Axial slice 173 of 376 of a chest CT (slice 1 is the lowest), reconstructed with the B30f kernel at 120 kVp; 0.75 mm slice thickness and 236 mm image width.
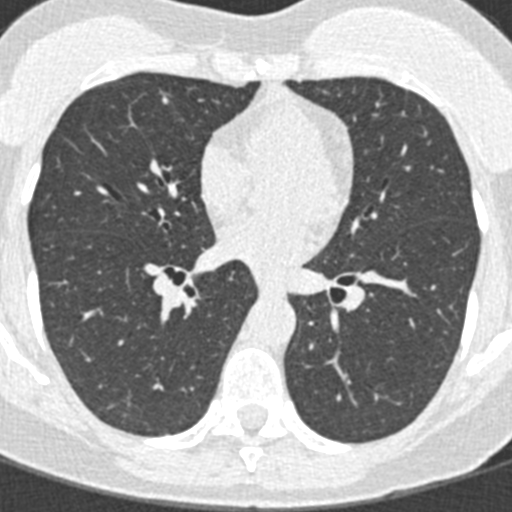
Pulmonary nodule outlined by one of the four readers; box left=162, top=97, right=169, bottom=105 (that reader's outline on this slice); longest diameter on this slice 4.1 mm. Ratings by that reader, for the whole nodule: texture 5/5 (solid); margin 5/5 (circumscribed); sphericity 5/5 (round); calcification absent; internal structure soft tissue; subtlety 5/5; malignancy likelihood 3/5. Scale key (1–5): texture non-solid→solid, margin indistinct→circumscribed, sphericity linear→round, subtlety extremely subtle→obvious, malignancy likelihood highly unlikely→highly suspicious of cancer. Box edges are in pixels from the top-left corner of the image.